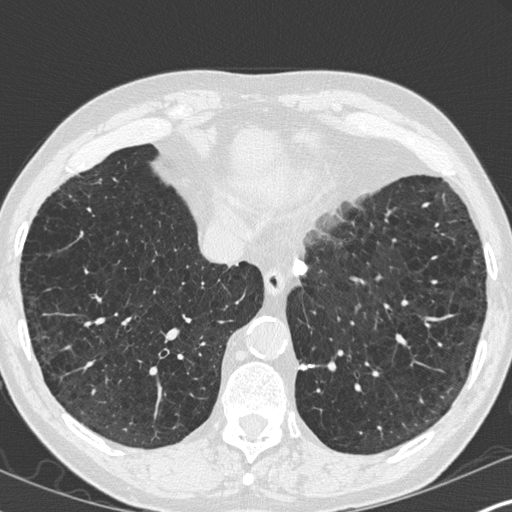
This is axial slice 97 of 347 (slice 1 is the lowest) of a chest CT; the image is 320 mm wide and the slice is 1.00 mm thick. Pulmonary nodule outlined by two of the four readers; box left=298, top=362, right=318, bottom=371 (the union of the readers' outlines on this slice); longest diameter on this slice 5.0–12.9 mm across the two outlines. Ratings across the readers, for the whole nodule: texture 5/5 (solid), both readers agreeing; margin from 4/5 to 5/5 (circumscribed) across the two readers; sphericity from 3/5 (ovoid) to 4/5 across the two readers; calcification solid calcification, both readers agreeing; internal structure soft tissue from both readers; subtlety 5/5, both readers agreeing; malignancy likelihood 1/5, both readers agreeing. Scale key (1–5): texture non-solid→solid, margin indistinct→circumscribed, sphericity linear→round, subtlety extremely subtle→obvious, malignancy likelihood highly unlikely→highly suspicious of cancer. Box edges are in pixels from the top-left corner of the image.
Scan settings: 120 kVp, B45f reconstruction kernel.